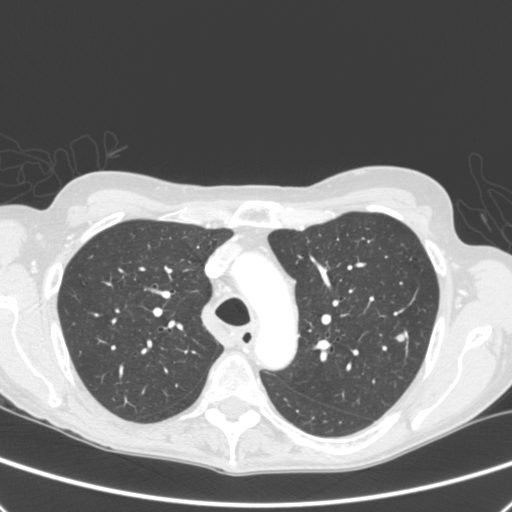
This is axial slice 270 of 392 (slice 1 is the lowest) of a chest CT; the image is 327 mm wide and the slice is 1.50 mm thick. Pulmonary nodule at left=396, top=333, right=405, bottom=342 (box = the union of the readers' outlines on this slice), outlined by all four readers; longest diameter on this slice 6.1 mm on average over the four outlines (5.9–6.4 mm). Ratings, by the readers' most common answer with dissent counted, for the whole nodule: texture 5/5 (solid) from all four readers; margin split among the readers: 4/5 (two), 5/5 (circumscribed) (two); sphericity split among the readers: 4/5 (two), 5/5 (round) (two); calcification absent, all four readers agreeing; internal structure soft tissue from all four readers; subtlety 5/5 by two of four readers; the rest gave 2/5 (one), 4/5 (one); malignancy likelihood split among the readers: 2/5 (two), 4/5 (two). Scale key (1–5): texture non-solid→solid, margin indistinct→circumscribed, sphericity linear→round, subtlety extremely subtle→obvious, malignancy likelihood highly unlikely→highly suspicious of cancer. Box edges are in pixels from the top-left corner of the image.
Scan settings: 120 kVp, C reconstruction kernel.